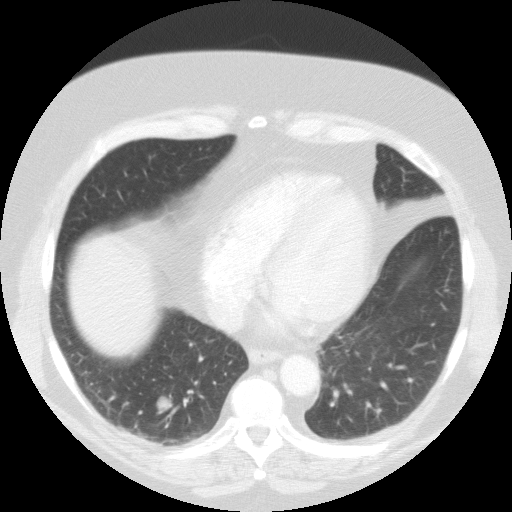
Chest CT, axial plane, 135 kVp, kernel FC01. Slice 47/111 from the bottom of the scan; thickness 3.00 mm; image width 385 mm.
Pulmonary nodule at left=156, top=396, right=173, bottom=414 (box = the union of the readers' outlines on this slice), outlined by all four readers; longest diameter on this slice 12.3–16.1 mm across the four outlines. Ratings across the readers, for the whole nodule: texture 5/5 (solid) from all four readers; margin 5/5 (circumscribed) from all four readers; sphericity 5/5 (round), all four readers agreeing; calcification absent from all four readers; internal structure soft tissue from all four readers; subtlety from 3/5 to 5/5 across the four readers; malignancy likelihood from 2/5 to 5/5 across the four readers. Scale key (1–5): texture non-solid→solid, margin indistinct→circumscribed, sphericity linear→round, subtlety extremely subtle→obvious, malignancy likelihood highly unlikely→highly suspicious of cancer. Box edges are in pixels from the top-left corner of the image.